Axial slice 67 of 94 of a chest CT (slice 1 is the lowest), reconstructed with the B31s kernel at 130 kVp; 3.00 mm slice thickness and 292 mm image width.
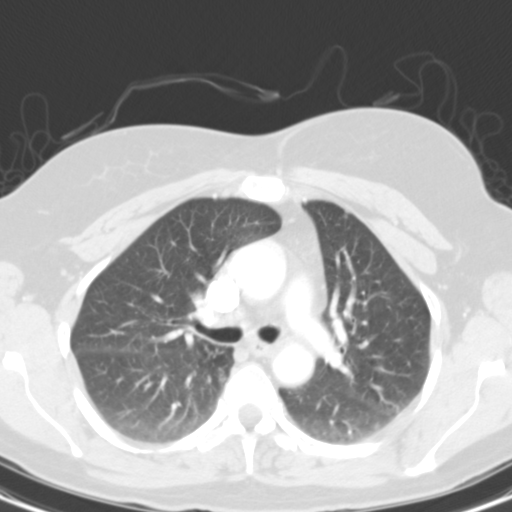
Pulmonary nodule at left=217, top=369, right=226, bottom=383 (box = the union of the readers' outlines on this slice), outlined by all four readers, two of them on this slice; longest diameter on this slice 8.5 mm across the two outlines. The readers' ratings, as ranges where they differ, for the whole nodule: texture from 4/5 to 5/5 (solid) across the four readers; margin from 4/5 to 5/5 (circumscribed) across the four readers; sphericity from 4/5 to 5/5 (round) across the four readers; calcification absent from all four readers; internal structure soft tissue from all four readers; subtlety 5/5, all four readers agreeing; malignancy likelihood from 2/5 to 5/5 across the four readers. Scale key (1–5): texture non-solid→solid, margin indistinct→circumscribed, sphericity linear→round, subtlety extremely subtle→obvious, malignancy likelihood highly unlikely→highly suspicious of cancer. Box edges are in pixels from the top-left corner of the image.